Axial chest CT slice 29 of 90 (counted from the lowest slice); tube voltage 135 kVp, convolution kernel FC01; slices 3.00 mm thick, image width 296 mm.
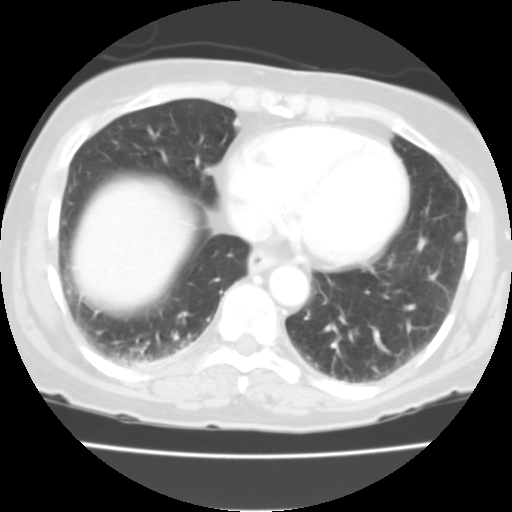
Pulmonary nodule, outlined by two of the four readers. Box on this slice left=454, top=231, right=463, bottom=242, the union of the readers' outlines on this slice; the two outlines give a longest diameter on this slice between 6.8 and 7.0 mm. The readers' ratings, as ranges where they differ, for the whole nodule: texture from 2/5 to 4/5 across the two readers; margin from 1/5 (indistinct) to 2/5 across the two readers; sphericity 3/5 (ovoid), both readers agreeing; calcification absent from both readers; internal structure soft tissue from both readers; subtlety rated between 1 and 3 out of 5 by the two readers; malignancy likelihood 3/5, both readers agreeing. Scale key (1–5): texture non-solid→solid, margin indistinct→circumscribed, sphericity linear→round, subtlety extremely subtle→obvious, malignancy likelihood highly unlikely→highly suspicious of cancer. Box edges are in pixels from the top-left corner of the image.